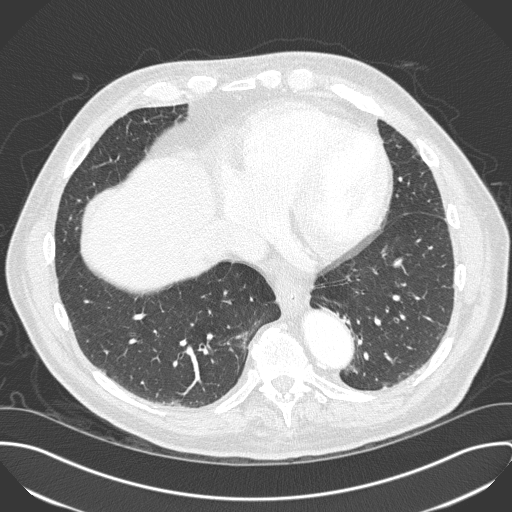
Axial chest CT slice 108 of 330 (counted from the lowest slice); tube voltage 120 kVp, convolution kernel B45f; slices 1.00 mm thick, image width 390 mm.
Pulmonary nodule outlined by two of the four readers, one of them on this slice; box left=100, top=369, right=107, bottom=374 (the one reader's outline on this slice); longest diameter on this slice 6.6 mm. The readers' prevailing ratings and who disagreed, for the whole nodule: texture split among the readers: 4/5 (one), 5/5 (solid) (one); margin split among the readers: 4/5 (one), 5/5 (circumscribed) (one); sphericity split among the readers: 3/5 (ovoid) (one), 4/5 (one); calcification absent, both readers agreeing; internal structure soft tissue, both readers agreeing; subtlety split among the readers: 3/5 (one), 4/5 (one); malignancy likelihood split among the readers: 2/5 (one), 3/5 (one). Scale key (1–5): texture non-solid→solid, margin indistinct→circumscribed, sphericity linear→round, subtlety extremely subtle→obvious, malignancy likelihood highly unlikely→highly suspicious of cancer. Box edges are in pixels from the top-left corner of the image.